Axial slice 198 of 455 of a chest CT (slice 1 is the lowest), reconstructed with the B30f kernel at 120 kVp; 0.75 mm slice thickness and 324 mm image width.
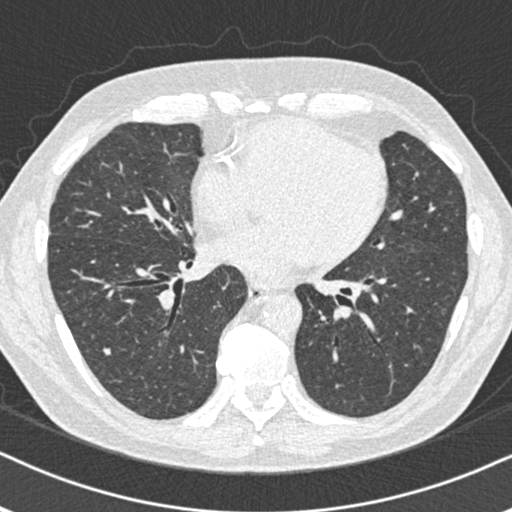
Pulmonary nodule outlined by three of the four readers; box left=103, top=348, right=111, bottom=355 (the union of the readers' outlines on this slice); median longest diameter on this slice 6.3 mm (readers' outlines 6.3 mm). Ratings, median across the readers with their spread, for the whole nodule: texture 5/5 (solid), all three readers agreeing; margin 4/5, all three readers agreeing; sphericity 4/5 at the median of three readers, spread 4/5 to 5/5 (round); calcification absent, all three readers agreeing; internal structure soft tissue from all three readers; subtlety 5/5 at the median of three readers, spread 3–5; malignancy likelihood 3/5, all three readers agreeing. Scale key (1–5): texture non-solid→solid, margin indistinct→circumscribed, sphericity linear→round, subtlety extremely subtle→obvious, malignancy likelihood highly unlikely→highly suspicious of cancer. Box edges are in pixels from the top-left corner of the image.